One axial slice (51 of 109, counting up from the lowest) of a chest CT acquired at 120 kVp with the LUNG kernel; the image is 340 mm wide and the slice is 2.50 mm thick.
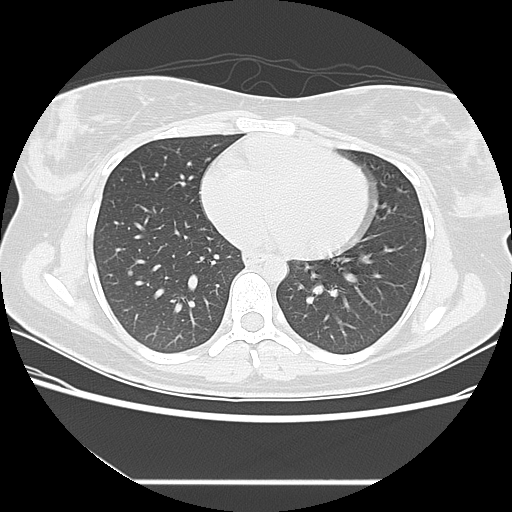
Pulmonary nodule at left=127, top=270, right=134, bottom=277 (box = the union of the readers' outlines on this slice), outlined by three of the four readers; median longest diameter on this slice 4.3 mm (readers' outlines 4.3–5.4 mm). Median ratings and the readers' spread, for the whole nodule: texture 4/5 at the median of three readers, spread 1/5 (non-solid) to 5/5 (solid); margin 4/5 from all three readers; median sphericity 4/5 (readers ranged 4/5 to 5/5 (round)); calcification absent from all three readers; internal structure soft tissue, all three readers agreeing; subtlety 2/5 at the median of three readers, spread 1–5; malignancy likelihood 3/5, all three readers agreeing. Scale key (1–5): texture non-solid→solid, margin indistinct→circumscribed, sphericity linear→round, subtlety extremely subtle→obvious, malignancy likelihood highly unlikely→highly suspicious of cancer. Box edges are in pixels from the top-left corner of the image.